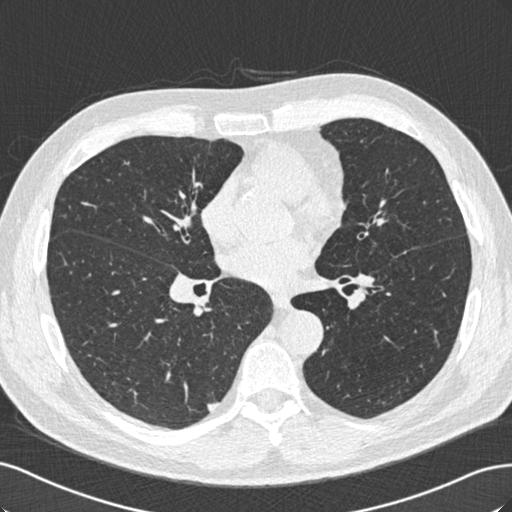
Axial chest CT slice 299 of 529 (counted from the lowest slice); tube voltage 120 kVp, convolution kernel B30f; slices 0.75 mm thick, image width 360 mm.
Pulmonary nodule, outlined by all four readers. Box on this slice left=206, top=403, right=220, bottom=413, the union of the readers' outlines on this slice; longest diameter on this slice 8.9 mm on average over the four outlines (7.2–10.5 mm). The readers' prevailing ratings and who disagreed, for the whole nodule: texture 5/5 (solid), all four readers agreeing; margin 5/5 (circumscribed) by three of four readers; the rest gave 4/5 (one); sphericity 5/5 (round) by two of four readers; the rest gave 3/5 (ovoid) (one), 4/5 (one); calcification absent, all four readers agreeing; internal structure soft tissue, all four readers agreeing; subtlety 5/5 by two of four readers; the rest gave 3/5 (one), 4/5 (one); malignancy likelihood 3/5 by two of four readers; the rest gave 2/5 (one), 5/5 (one). Scale key (1–5): texture non-solid→solid, margin indistinct→circumscribed, sphericity linear→round, subtlety extremely subtle→obvious, malignancy likelihood highly unlikely→highly suspicious of cancer. Box edges are in pixels from the top-left corner of the image.